One axial slice (215 of 347, counting up from the lowest) of a chest CT acquired at 120 kVp with the B45f kernel; the image is 320 mm wide and the slice is 1.00 mm thick.
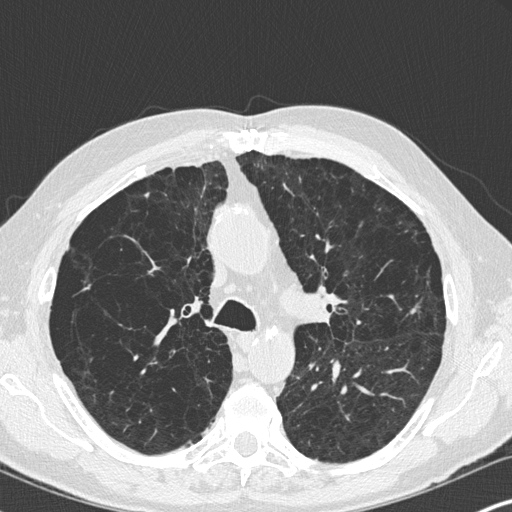
Pulmonary nodule outlined by one of the four readers; box left=410, top=308, right=415, bottom=314 (that reader's outline on this slice); longest diameter on this slice 4.9 mm. That reader's ratings, for the whole nodule: texture 5/5 (solid); margin 4/5; sphericity 4/5; calcification absent; internal structure soft tissue; subtlety 5/5; malignancy likelihood 2/5. Scale key (1–5): texture non-solid→solid, margin indistinct→circumscribed, sphericity linear→round, subtlety extremely subtle→obvious, malignancy likelihood highly unlikely→highly suspicious of cancer. Box edges are in pixels from the top-left corner of the image.